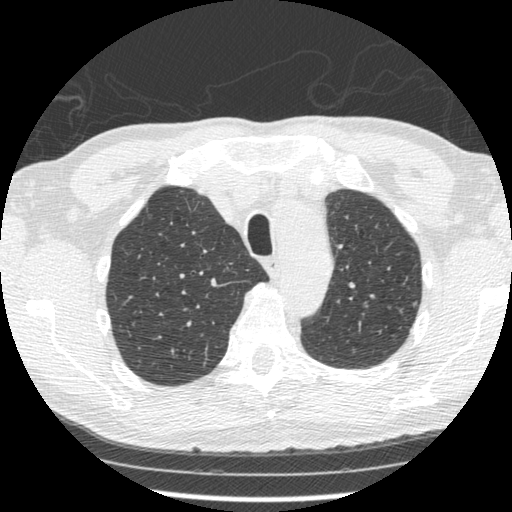
One axial slice (394 of 481, counting up from the lowest) of a chest CT acquired at 120 kVp with the STANDARD kernel; the image is 340 mm wide and the slice is 1.25 mm thick.
Pulmonary nodule outlined by one of the four readers; box left=412, top=301, right=416, bottom=308 (that reader's outline on this slice); longest diameter on this slice 5.4 mm. Ratings by that reader, for the whole nodule: texture 2/5; margin 2/5; sphericity 4/5; calcification absent; internal structure soft tissue; subtlety 3/5; malignancy likelihood 3/5. Scale key (1–5): texture non-solid→solid, margin indistinct→circumscribed, sphericity linear→round, subtlety extremely subtle→obvious, malignancy likelihood highly unlikely→highly suspicious of cancer. Box edges are in pixels from the top-left corner of the image.